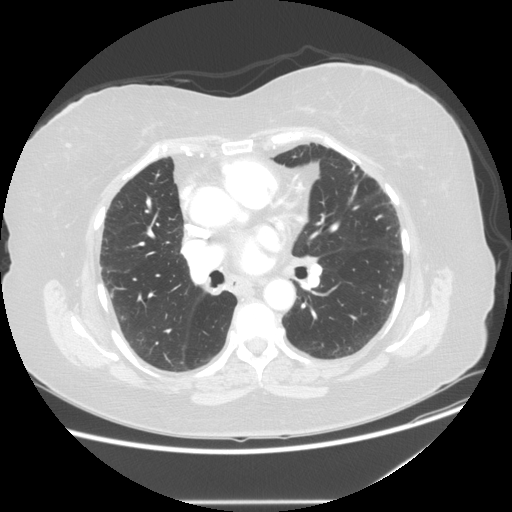
This is axial slice 77 of 139 (slice 1 is the lowest) of a chest CT; the image is 400 mm wide and the slice is 2.50 mm thick. None of the four readers outlined a nodule of 3 mm or more on this slice.
Tube voltage 120 kVp; convolution kernel STANDARD.